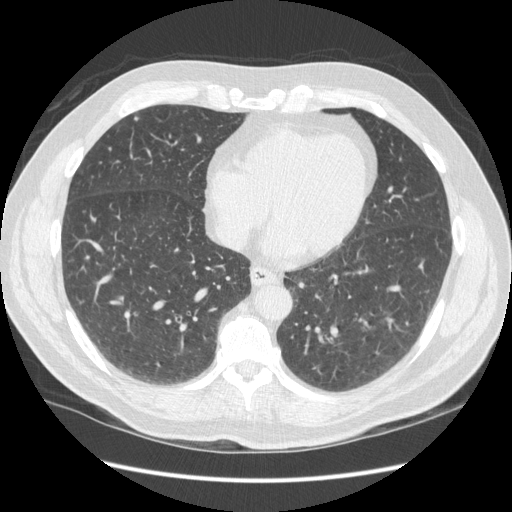
Chest CT, axial plane, 120 kVp, kernel STANDARD. Slice 161/449 from the bottom of the scan; thickness 1.25 mm; image width 380 mm.
Pulmonary nodule outlined by one of the four readers; box left=134, top=117, right=139, bottom=121 (that reader's outline on this slice); longest diameter on this slice 4.8 mm. That reader's ratings, for the whole nodule: texture 5/5 (solid); margin 5/5 (circumscribed); sphericity 5/5 (round); calcification absent; internal structure soft tissue; subtlety 4/5; malignancy likelihood 3/5. Scale key (1–5): texture non-solid→solid, margin indistinct→circumscribed, sphericity linear→round, subtlety extremely subtle→obvious, malignancy likelihood highly unlikely→highly suspicious of cancer. Box edges are in pixels from the top-left corner of the image.